One axial slice (69 of 128, counting up from the lowest) of a chest CT acquired at 140 kVp with the BONE kernel; the image is 313 mm wide and the slice is 2.50 mm thick.
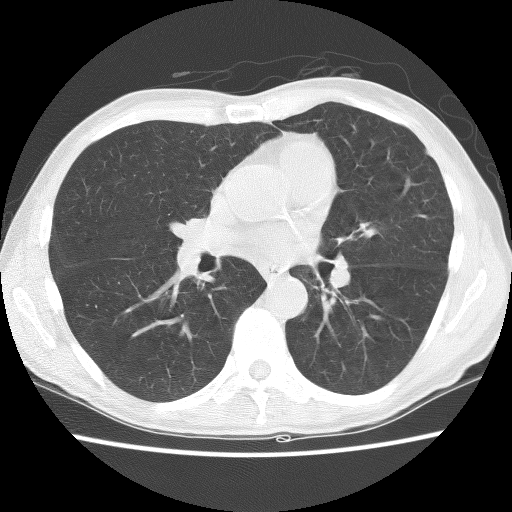
Pulmonary nodule, outlined by all four readers, two of them on this slice. Box on this slice left=424, top=150, right=432, bottom=159, the union of the readers' outlines on this slice; longest diameter on this slice 4.8 mm on average over the two outlines (3.6–6.1 mm). Ratings, by the readers' most common answer with dissent counted, for the whole nodule: texture 5/5 (solid) by two of four readers; the rest gave 3/5 (part-solid) (one), 4/5 (one); margin 4/5 by two of four readers; the rest gave 3/5 (one), 5/5 (circumscribed) (one); sphericity split among the readers: 3/5 (ovoid) (two), 4/5 (two); calcification absent, all four readers agreeing; internal structure soft tissue from all four readers; most readers (three of four) put subtlety at 3/5, others 5/5 (one); malignancy likelihood split among the readers: 2/5 (two), 3/5 (two). Scale key (1–5): texture non-solid→solid, margin indistinct→circumscribed, sphericity linear→round, subtlety extremely subtle→obvious, malignancy likelihood highly unlikely→highly suspicious of cancer. Box edges are in pixels from the top-left corner of the image.